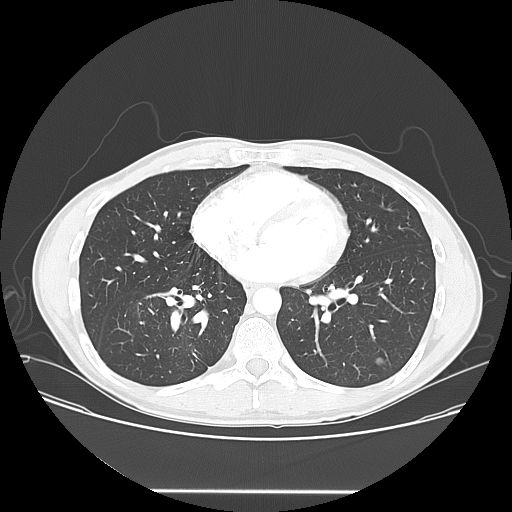
Chest CT, axial plane, 120 kVp, kernel LUNG. Slice 71/150 from the bottom of the scan; thickness 2.50 mm; image width 400 mm.
Pulmonary nodule at left=375, top=357, right=384, bottom=366 (box = the union of the readers' outlines on this slice), outlined by all four readers; longest diameter on this slice 6.8 mm on average over the four outlines (5.5–8.0 mm). The readers' prevailing ratings and who disagreed, for the whole nodule: texture 5/5 (solid), all four readers agreeing; margin 5/5 (circumscribed), all four readers agreeing; most readers (three of four) put sphericity at 5/5 (round), others 4/5 (one); calcification absent by three of four readers, solid calcification (one); internal structure soft tissue, all four readers agreeing; most readers (three of four) put subtlety at 5/5, others 4/5 (one); malignancy likelihood 3/5 by two of four readers; the rest gave 1/5 (one), 4/5 (one). Scale key (1–5): texture non-solid→solid, margin indistinct→circumscribed, sphericity linear→round, subtlety extremely subtle→obvious, malignancy likelihood highly unlikely→highly suspicious of cancer. Box edges are in pixels from the top-left corner of the image.